Chest CT, axial plane, 120 kVp, kernel B50f. Slice 574/733 from the bottom of the scan; thickness 0.60 mm; image width 326 mm.
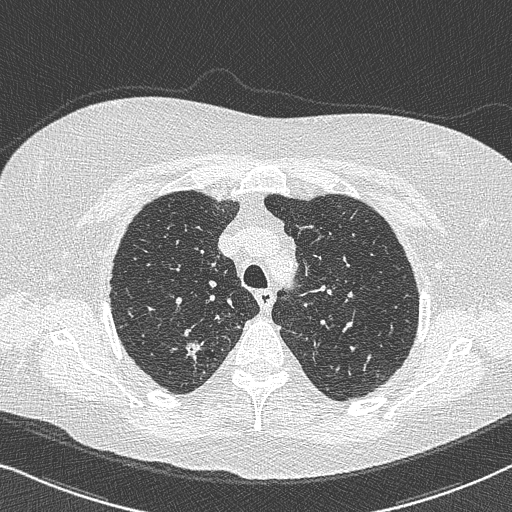
Pulmonary nodule, outlined by all four readers. Box on this slice left=185, top=340, right=202, bottom=366, the union of the readers' outlines on this slice; longest diameter on this slice 12.2 mm on average over the four outlines (10.3–16.7 mm). The readers' prevailing ratings and who disagreed, for the whole nodule: texture 5/5 (solid) by three of four readers; the rest gave 4/5 (one); margin 3/5 by two of four readers; the rest gave 1/5 (indistinct) (one), 4/5 (one); sphericity 3/5 (ovoid) by two of four readers; the rest gave 2/5 (one), 5/5 (round) (one); calcification absent from all four readers; internal structure soft tissue, all four readers agreeing; subtlety 5/5 by three of four readers; the rest gave 4/5 (one); malignancy likelihood 4/5 by three of four readers; the rest gave 5/5 (one). Scale key (1–5): texture non-solid→solid, margin indistinct→circumscribed, sphericity linear→round, subtlety extremely subtle→obvious, malignancy likelihood highly unlikely→highly suspicious of cancer. Box edges are in pixels from the top-left corner of the image.